Axial chest CT slice 92 of 141 (counted from the lowest slice); tube voltage 120 kVp, convolution kernel STANDARD; slices 2.50 mm thick, image width 300 mm.
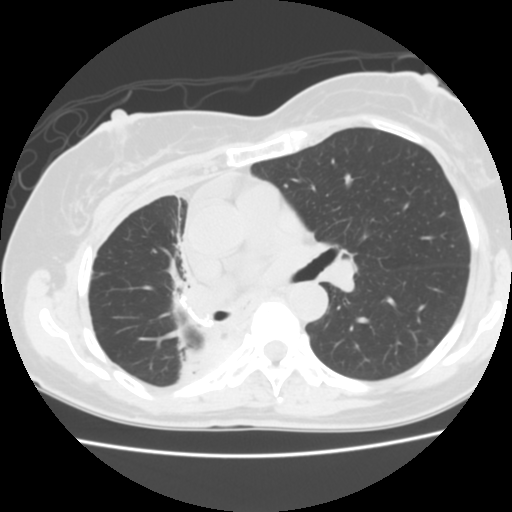
Pulmonary nodule outlined by one of the four readers; box left=429, top=340, right=433, bottom=345 (that reader's outline on this slice); longest diameter on this slice 3.8 mm. That reader's ratings, for the whole nodule: texture 1/5 (non-solid); margin 2/5; sphericity 5/5 (round); calcification absent; internal structure soft tissue; subtlety 3/5; malignancy likelihood 3/5. Scale key (1–5): texture non-solid→solid, margin indistinct→circumscribed, sphericity linear→round, subtlety extremely subtle→obvious, malignancy likelihood highly unlikely→highly suspicious of cancer. Box edges are in pixels from the top-left corner of the image.